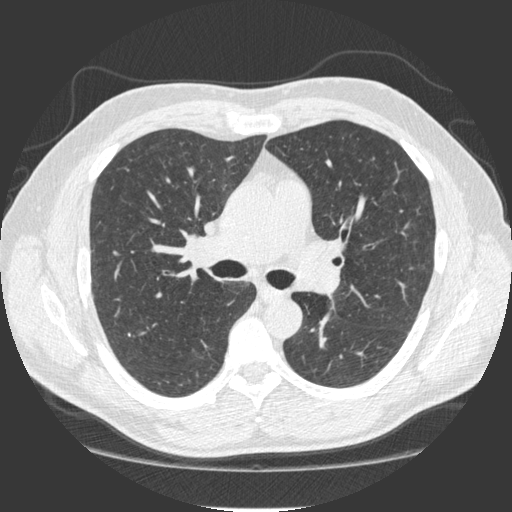
This is axial slice 132 of 241 (slice 1 is the lowest) of a chest CT; the image is 350 mm wide and the slice is 1.25 mm thick. Pulmonary nodule at left=128, top=333, right=131, bottom=337 (box = that reader's outline on this slice), outlined by one of the four readers; longest diameter on this slice 3.1 mm. That reader's ratings, for the whole nodule: texture 5/5 (solid); margin 5/5 (circumscribed); sphericity 3/5 (ovoid); calcification solid calcification; internal structure soft tissue; subtlety 5/5; malignancy likelihood 1/5. Scale key (1–5): texture non-solid→solid, margin indistinct→circumscribed, sphericity linear→round, subtlety extremely subtle→obvious, malignancy likelihood highly unlikely→highly suspicious of cancer. Box edges are in pixels from the top-left corner of the image.
Scan settings: 120 kVp, STANDARD reconstruction kernel.